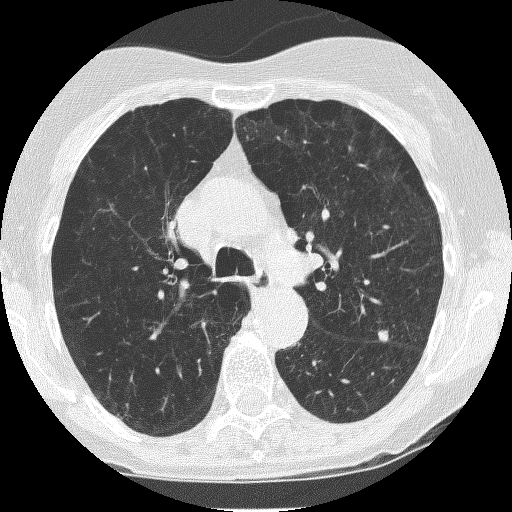
This is axial slice 159 of 235 (slice 1 is the lowest) of a chest CT; the image is 275 mm wide and the slice is 1.25 mm thick. Pulmonary nodule outlined by all four readers; box left=376, top=329, right=388, bottom=343 (the union of the readers' outlines on this slice); median longest diameter on this slice 7.2 mm (readers' outlines 6.9–8.7 mm). Median ratings and the readers' spread, for the whole nodule: median texture 5/5 (solid) (readers ranged 4/5 to 5/5 (solid)); margin 4/5 at the median of four readers, spread 3/5 to 5/5 (circumscribed); median sphericity 4/5 (readers ranged 3/5 (ovoid) to 4/5); calcification absent, all four readers agreeing; internal structure soft tissue, all four readers agreeing; median subtlety 4.5/5 (readers ranged 4–5); malignancy likelihood 3/5 at the median of four readers, spread 2–4. Scale key (1–5): texture non-solid→solid, margin indistinct→circumscribed, sphericity linear→round, subtlety extremely subtle→obvious, malignancy likelihood highly unlikely→highly suspicious of cancer. Box edges are in pixels from the top-left corner of the image.
Scan settings: 120 kVp, BONE reconstruction kernel.